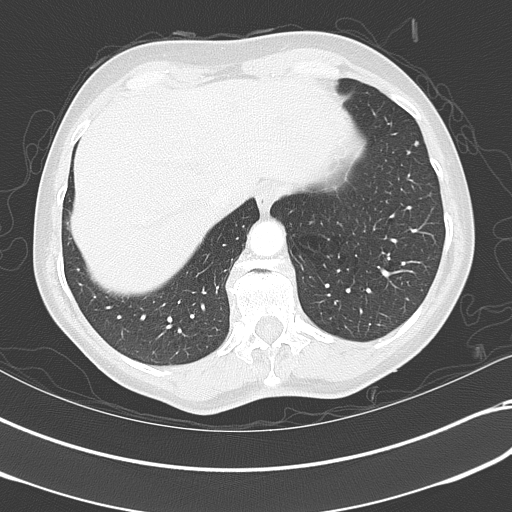
One axial slice (108 of 351, counting up from the lowest) of a chest CT acquired at 120 kVp with the B70f kernel; the image is 329 mm wide and the slice is 2.00 mm thick.
Pulmonary nodule at left=414, top=141, right=419, bottom=147 (box = that reader's outline on this slice), outlined by one of the four readers; longest diameter on this slice 4.1 mm. Ratings by that reader, for the whole nodule: texture 5/5 (solid); margin 5/5 (circumscribed); sphericity 5/5 (round); calcification absent; internal structure soft tissue; subtlety 1/5; malignancy likelihood 2/5. Scale key (1–5): texture non-solid→solid, margin indistinct→circumscribed, sphericity linear→round, subtlety extremely subtle→obvious, malignancy likelihood highly unlikely→highly suspicious of cancer. Box edges are in pixels from the top-left corner of the image.